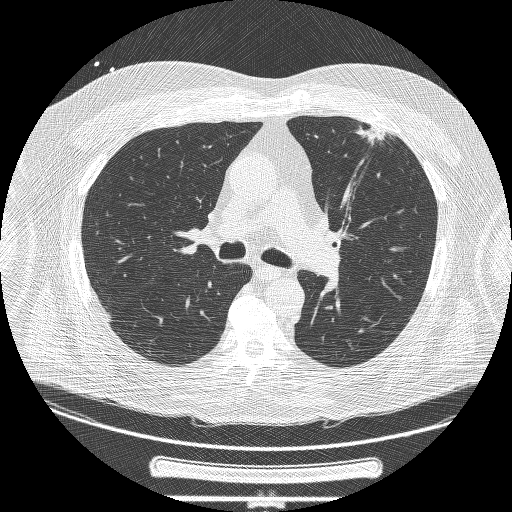
Axial slice 141 of 239 of a chest CT (slice 1 is the lowest), reconstructed with the BONE kernel at 120 kVp; 1.25 mm slice thickness and 407 mm image width.
Pulmonary nodule outlined by two of the four readers; box left=355, top=124, right=384, bottom=145 (the union of the readers' outlines on this slice); the two outlines give a longest diameter on this slice between 21.4 and 24.1 mm. The readers' ratings, as ranges where they differ, for the whole nodule: texture from 3/5 (part-solid) to 5/5 (solid) across the two readers; margin from 1/5 (indistinct) to 3/5 across the two readers; sphericity from 1/5 (linear) to 3/5 (ovoid) across the two readers; calcification absent from both readers; internal structure soft tissue, both readers agreeing; subtlety 5/5, both readers agreeing; malignancy likelihood 5/5 from both readers. Scale key (1–5): texture non-solid→solid, margin indistinct→circumscribed, sphericity linear→round, subtlety extremely subtle→obvious, malignancy likelihood highly unlikely→highly suspicious of cancer. Box edges are in pixels from the top-left corner of the image.